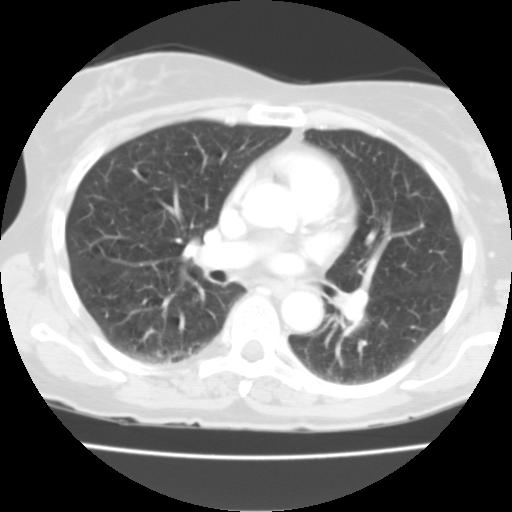
Axial chest CT slice 47 of 90 (counted from the lowest slice); tube voltage 135 kVp, convolution kernel FC01; slices 3.00 mm thick, image width 296 mm.
None of the four readers outlined a nodule of 3 mm or more on this slice.